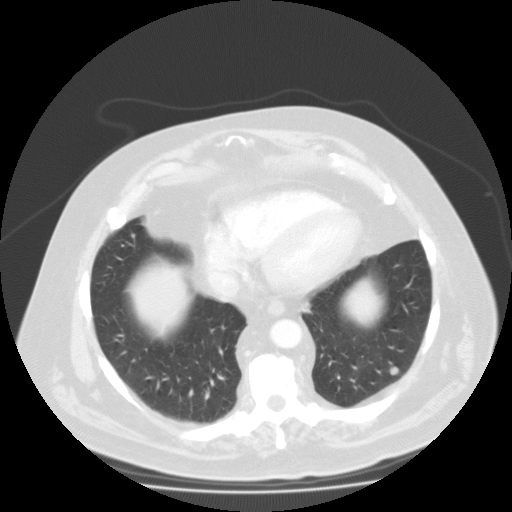
Axial chest CT slice 47 of 123 (counted from the lowest slice); tube voltage 135 kVp, convolution kernel FC01; slices 3.00 mm thick, image width 449 mm.
Pulmonary nodule, outlined by all four readers. Box on this slice left=389, top=366, right=400, bottom=376, the union of the readers' outlines on this slice; median longest diameter on this slice 9.7 mm (readers' outlines 8.8–11.0 mm). Ratings, median across the readers with their spread, for the whole nodule: texture 5/5 (solid) from all four readers; margin 5/5 (circumscribed) from all four readers; sphericity 5/5 (round) from all four readers; calcification absent from all four readers; internal structure soft tissue from all four readers; median subtlety 4.5/5 (readers ranged 3–5); median malignancy likelihood 3/5 (readers ranged 2–4). Scale key (1–5): texture non-solid→solid, margin indistinct→circumscribed, sphericity linear→round, subtlety extremely subtle→obvious, malignancy likelihood highly unlikely→highly suspicious of cancer. Box edges are in pixels from the top-left corner of the image.